Axial chest CT slice 185 of 375 (counted from the lowest slice); tube voltage 120 kVp, convolution kernel B45f; slices 1.00 mm thick, image width 300 mm.
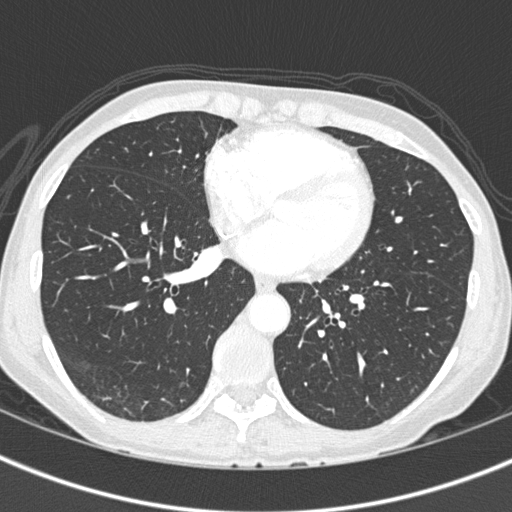
Pulmonary nodule at left=179, top=381, right=185, bottom=388 (box = the union of the readers' outlines on this slice), outlined by all four readers, two of them on this slice; the two outlines give a longest diameter on this slice between 4.6 and 5.0 mm. Ratings across the readers, for the whole nodule: texture 5/5 (solid) from all four readers; margin from 4/5 to 5/5 (circumscribed) across the four readers; sphericity from 3/5 (ovoid) to 5/5 (round) across the four readers; calcification absent, all four readers agreeing; internal structure soft tissue from all four readers; subtlety rated between 3 and 5 out of 5 by the four readers; malignancy likelihood rated between 3 and 4 out of 5 by the four readers. Scale key (1–5): texture non-solid→solid, margin indistinct→circumscribed, sphericity linear→round, subtlety extremely subtle→obvious, malignancy likelihood highly unlikely→highly suspicious of cancer. Box edges are in pixels from the top-left corner of the image.